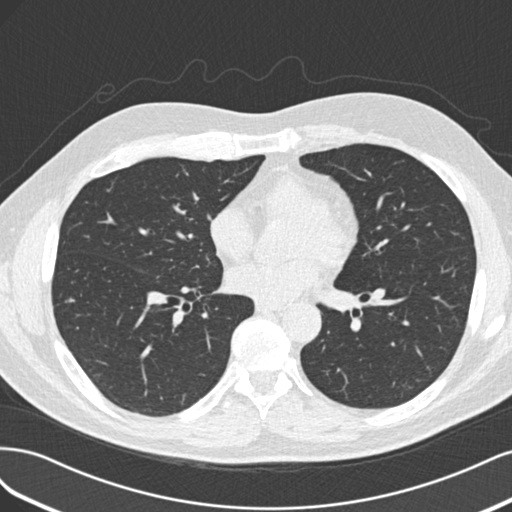
Axial chest CT slice 91 of 193 (counted from the lowest slice); tube voltage 120 kVp, convolution kernel B30f; slices 2.00 mm thick, image width 360 mm.
Pulmonary nodule outlined by three of the four readers, two of them on this slice; box left=65, top=297, right=77, bottom=304 (the union of the readers' outlines on this slice); longest diameter on this slice 4.0–8.7 mm across the two outlines. Ratings across the readers, for the whole nodule: texture from 4/5 to 5/5 (solid) across the three readers; margin from 4/5 to 5/5 (circumscribed) across the three readers; sphericity from 3/5 (ovoid) to 4/5 across the three readers; calcification absent from all three readers; internal structure soft tissue, all three readers agreeing; subtlety rated between 3 and 4 out of 5 by the three readers; malignancy likelihood 3/5 from all three readers. Scale key (1–5): texture non-solid→solid, margin indistinct→circumscribed, sphericity linear→round, subtlety extremely subtle→obvious, malignancy likelihood highly unlikely→highly suspicious of cancer. Box edges are in pixels from the top-left corner of the image.